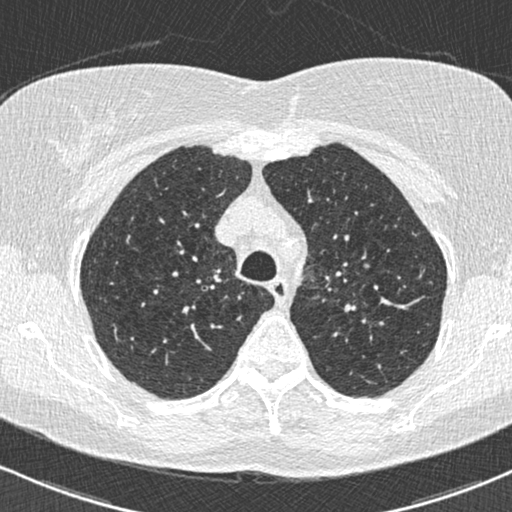
Axial chest CT slice 520 of 672 (counted from the lowest slice); tube voltage 120 kVp, convolution kernel B30f; slices 0.60 mm thick, image width 311 mm.
Pulmonary nodule at left=363, top=263, right=370, bottom=269 (box = the union of the readers' outlines on this slice), outlined by all four readers; longest diameter on this slice 3.8 mm on average over the four outlines (3.3–4.4 mm). The readers' prevailing ratings and who disagreed, for the whole nodule: texture 5/5 (solid) from all four readers; margin 5/5 (circumscribed) by three of four readers; the rest gave 4/5 (one); most readers (three of four) put sphericity at 5/5 (round), others 3/5 (ovoid) (one); calcification absent from all four readers; internal structure soft tissue from all four readers; subtlety 4/5 by two of four readers; the rest gave 1/5 (one), 5/5 (one); most readers (three of four) put malignancy likelihood at 3/5, others 2/5 (one). Scale key (1–5): texture non-solid→solid, margin indistinct→circumscribed, sphericity linear→round, subtlety extremely subtle→obvious, malignancy likelihood highly unlikely→highly suspicious of cancer. Box edges are in pixels from the top-left corner of the image.